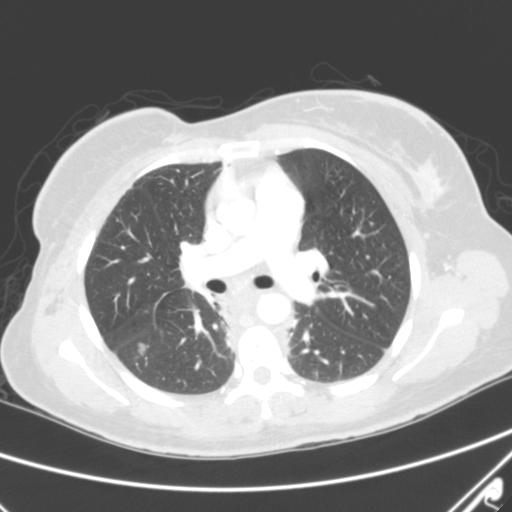
One axial slice (161 of 263, counting up from the lowest) of a chest CT acquired at 120 kVp with the B kernel; the image is 340 mm wide and the slice is 2.00 mm thick.
Pulmonary nodule, outlined two times (the source holds three more outlines, not used). Box on this slice left=137, top=343, right=148, bottom=355, the union of the readers' outlines on this slice; median longest diameter on this slice 8.6 mm (readers' outlines 8.6 mm). Ratings, median across the readers with their spread, for the whole nodule: median texture 2/5 (readers ranged 1/5 (non-solid) to 3/5 (part-solid)); median margin 2.5/5 (readers ranged 2/5 to 3/5); median sphericity 3.5/5 (readers ranged 3/5 (ovoid) to 4/5); calcification absent from both readers; internal structure soft tissue, both readers agreeing; subtlety 3/5 from both readers; median malignancy likelihood 3/5 (readers ranged 2–4). Scale key (1–5): texture non-solid→solid, margin indistinct→circumscribed, sphericity linear→round, subtlety extremely subtle→obvious, malignancy likelihood highly unlikely→highly suspicious of cancer. Box edges are in pixels from the top-left corner of the image.